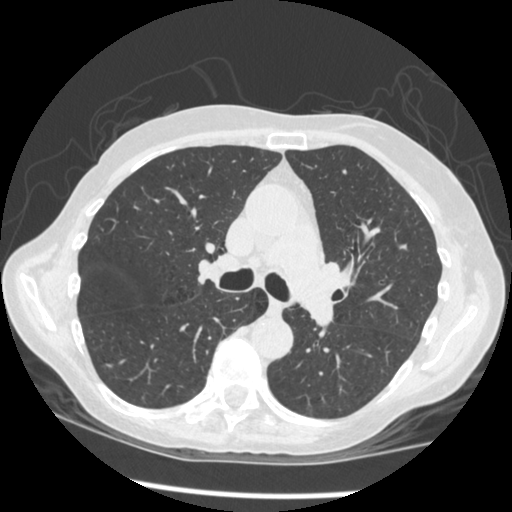
Chest CT, axial plane, 120 kVp, kernel STANDARD. Slice 279/461 from the bottom of the scan; thickness 1.25 mm; image width 330 mm.
Pulmonary nodule at left=105, top=363, right=111, bottom=368 (box = the one reader's outline on this slice), outlined by three of the four readers, one of them on this slice; longest diameter on this slice 5.0 mm. The readers' prevailing ratings and who disagreed, for the whole nodule: most readers (two of three) put texture at 5/5 (solid), others 4/5 (one); margin split among the readers: 3/5 (one), 4/5 (one), 5/5 (circumscribed) (one); most readers (two of three) put sphericity at 4/5, others 5/5 (round) (one); calcification absent, all three readers agreeing; internal structure soft tissue, all three readers agreeing; subtlety split among the readers: 2/5 (one), 3/5 (one), 4/5 (one); most readers (two of three) put malignancy likelihood at 2/5, others 4/5 (one). Scale key (1–5): texture non-solid→solid, margin indistinct→circumscribed, sphericity linear→round, subtlety extremely subtle→obvious, malignancy likelihood highly unlikely→highly suspicious of cancer. Box edges are in pixels from the top-left corner of the image.